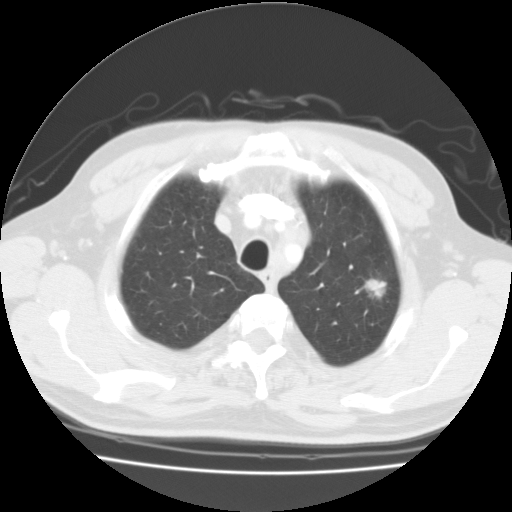
One axial slice (93 of 114, counting up from the lowest) of a chest CT acquired at 135 kVp with the FC01 kernel; the image is 364 mm wide and the slice is 3.00 mm thick.
Pulmonary nodule, outlined by all four readers. Box on this slice left=363, top=278, right=388, bottom=299, the union of the readers' outlines on this slice; longest diameter on this slice 16.2–18.8 mm across the four outlines. Ratings across the readers, for the whole nodule: texture from 4/5 to 5/5 (solid) across the four readers; margin from 3/5 to 5/5 (circumscribed) across the four readers; sphericity from 4/5 to 5/5 (round) across the four readers; calcification absent, all four readers agreeing; internal structure soft tissue from all four readers; subtlety 5/5 from all four readers; malignancy likelihood from 4/5 to 5/5 across the four readers. Scale key (1–5): texture non-solid→solid, margin indistinct→circumscribed, sphericity linear→round, subtlety extremely subtle→obvious, malignancy likelihood highly unlikely→highly suspicious of cancer. Box edges are in pixels from the top-left corner of the image.